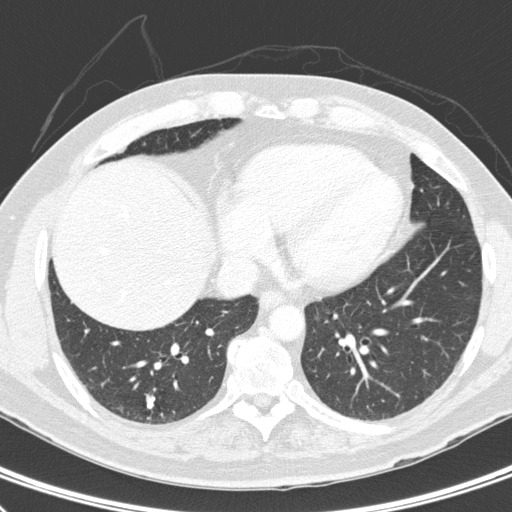
Slice 109/300 of a chest CT, counting up from the lowest; image width 339 mm, slice thickness 2.00 mm. Pulmonary nodule outlined by all four readers; box left=146, top=395, right=155, bottom=409 (the union of the readers' outlines on this slice); longest diameter on this slice 8.8 mm on average over the four outlines (8.0–9.8 mm). The readers' prevailing ratings and who disagreed, for the whole nodule: most readers (three of four) put texture at 5/5 (solid), others 3/5 (part-solid) (one); most readers (three of four) put margin at 4/5, others 3/5 (one); most readers (three of four) put sphericity at 3/5 (ovoid), others 2/5 (one); calcification solid calcification by two of four readers, absent (one), non-central calcification (one); internal structure soft tissue from all four readers; subtlety split among the readers: 4/5 (two), 5/5 (two); malignancy likelihood 1/5 by three of four readers; the rest gave 4/5 (one). Scale key (1–5): texture non-solid→solid, margin indistinct→circumscribed, sphericity linear→round, subtlety extremely subtle→obvious, malignancy likelihood highly unlikely→highly suspicious of cancer. Box edges are in pixels from the top-left corner of the image.
Acquired at 120 kVp and reconstructed with the D kernel.